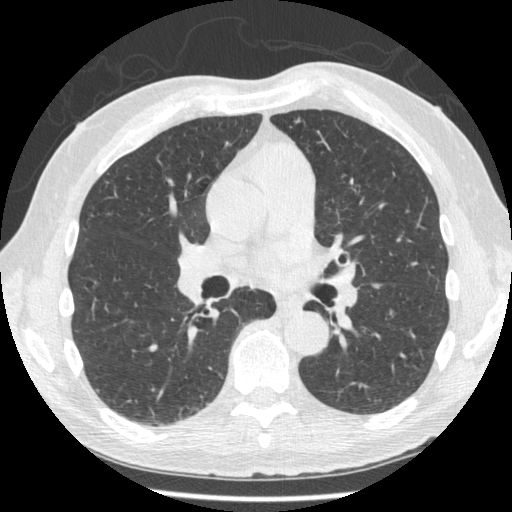
One axial slice (250 of 481, counting up from the lowest) of a chest CT acquired at 120 kVp with the STANDARD kernel; the image is 340 mm wide and the slice is 1.25 mm thick.
Pulmonary nodule, outlined by one of the four readers. Box on this slice left=293, top=116, right=300, bottom=123, that reader's outline on this slice; longest diameter on this slice 6.1 mm. That reader's ratings, for the whole nodule: texture 5/5 (solid); margin 5/5 (circumscribed); sphericity 3/5 (ovoid); calcification absent; internal structure soft tissue; subtlety 4/5; malignancy likelihood 3/5. Scale key (1–5): texture non-solid→solid, margin indistinct→circumscribed, sphericity linear→round, subtlety extremely subtle→obvious, malignancy likelihood highly unlikely→highly suspicious of cancer. Box edges are in pixels from the top-left corner of the image.